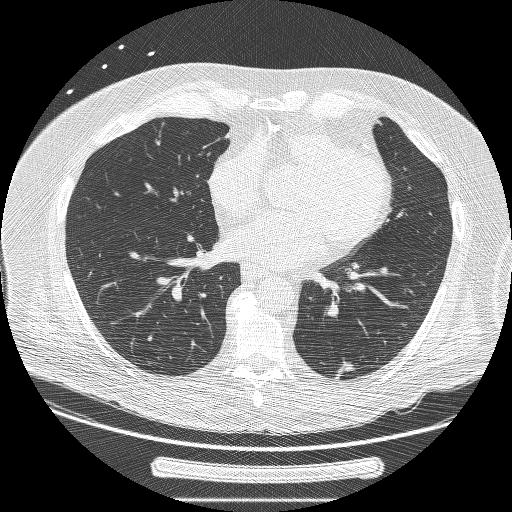
Chest CT, axial plane, 120 kVp, kernel BONE. Slice 94/239 from the bottom of the scan; thickness 1.25 mm; image width 407 mm.
Pulmonary nodule outlined by two of the four readers; box left=337, top=361, right=356, bottom=378 (the union of the readers' outlines on this slice); median longest diameter on this slice 16.1 mm (readers' outlines 15.1–17.1 mm). Median ratings and the readers' spread, for the whole nodule: texture 5/5 (solid), both readers agreeing; median margin 3.5/5 (readers ranged 3/5 to 4/5); sphericity 2/5 at the median of two readers, spread 1/5 (linear) to 3/5 (ovoid); calcification absent from both readers; internal structure soft tissue, both readers agreeing; subtlety 4/5, both readers agreeing; malignancy likelihood 4/5 from both readers. Scale key (1–5): texture non-solid→solid, margin indistinct→circumscribed, sphericity linear→round, subtlety extremely subtle→obvious, malignancy likelihood highly unlikely→highly suspicious of cancer. Box edges are in pixels from the top-left corner of the image.